One axial slice (387 of 506, counting up from the lowest) of a chest CT acquired at 120 kVp with the B30f kernel; the image is 358 mm wide and the slice is 0.75 mm thick.
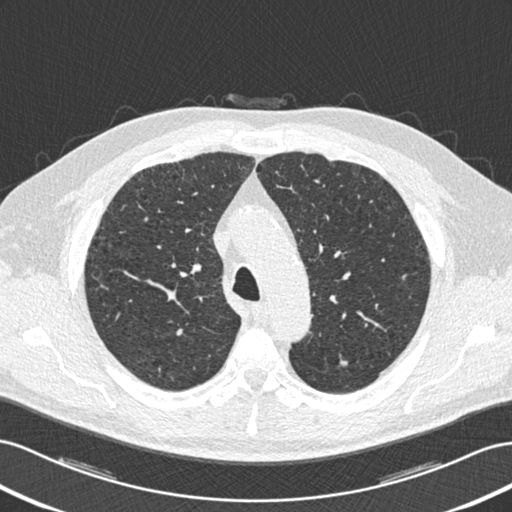
Pulmonary nodule outlined by two of the four readers; box left=339, top=360, right=349, bottom=367 (the union of the readers' outlines on this slice); longest diameter on this slice 6.3 mm on average over the two outlines (5.0–7.5 mm). The readers' prevailing ratings and who disagreed, for the whole nodule: texture 5/5 (solid) from both readers; margin split among the readers: 4/5 (one), 5/5 (circumscribed) (one); sphericity split among the readers: 3/5 (ovoid) (one), 4/5 (one); calcification absent from both readers; internal structure soft tissue, both readers agreeing; subtlety split among the readers: 3/5 (one), 5/5 (one); malignancy likelihood 3/5 from both readers. Scale key (1–5): texture non-solid→solid, margin indistinct→circumscribed, sphericity linear→round, subtlety extremely subtle→obvious, malignancy likelihood highly unlikely→highly suspicious of cancer. Box edges are in pixels from the top-left corner of the image.